Chest CT, axial plane, 120 kVp, kernel BONE. Slice 166/298 from the bottom of the scan; thickness 1.25 mm; image width 368 mm.
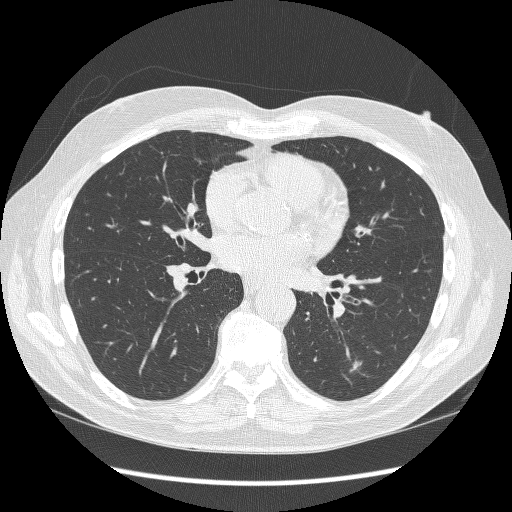
Pulmonary nodule outlined by three of the four readers; box left=350, top=360, right=362, bottom=374 (the union of the readers' outlines on this slice); longest diameter on this slice 9.2 mm on average over the three outlines (6.6–12.8 mm). The readers' prevailing ratings and who disagreed, for the whole nodule: texture split among the readers: 3/5 (part-solid) (one), 4/5 (one), 5/5 (solid) (one); margin split among the readers: 2/5 (one), 3/5 (one), 4/5 (one); most readers (two of three) put sphericity at 3/5 (ovoid), others 2/5 (one); calcification absent from all three readers; internal structure soft tissue, all three readers agreeing; most readers (two of three) put subtlety at 4/5, others 3/5 (one); malignancy likelihood 4/5 by two of three readers; the rest gave 2/5 (one). Scale key (1–5): texture non-solid→solid, margin indistinct→circumscribed, sphericity linear→round, subtlety extremely subtle→obvious, malignancy likelihood highly unlikely→highly suspicious of cancer. Box edges are in pixels from the top-left corner of the image.